One axial slice (387 of 490, counting up from the lowest) of a chest CT acquired at 120 kVp with the STANDARD kernel; the image is 280 mm wide and the slice is 1.25 mm thick.
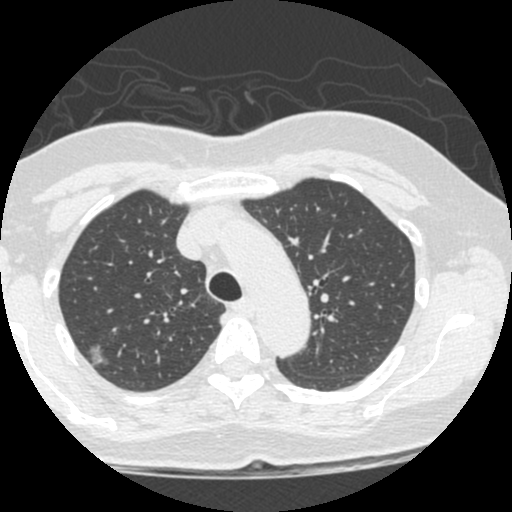
Pulmonary nodule outlined by three of the four readers; box left=86, top=343, right=109, bottom=368 (the union of the readers' outlines on this slice); median longest diameter on this slice 13.9 mm (readers' outlines 13.2–16.7 mm). Median ratings and the readers' spread, for the whole nodule: median texture 1/5 (non-solid) (readers ranged 1/5 (non-solid) to 5/5 (solid)); median margin 2/5 (readers ranged 2/5 to 4/5); sphericity 4/5 at the median of three readers, spread 3/5 (ovoid) to 5/5 (round); calcification absent from all three readers; internal structure soft tissue, all three readers agreeing; median subtlety 5/5 (readers ranged 1–5); median malignancy likelihood 3/5 (readers ranged 2–5). Scale key (1–5): texture non-solid→solid, margin indistinct→circumscribed, sphericity linear→round, subtlety extremely subtle→obvious, malignancy likelihood highly unlikely→highly suspicious of cancer. Box edges are in pixels from the top-left corner of the image.